Axial chest CT slice 80 of 133 (counted from the lowest slice); tube voltage 140 kVp, convolution kernel BONE; slices 2.50 mm thick, image width 285 mm.
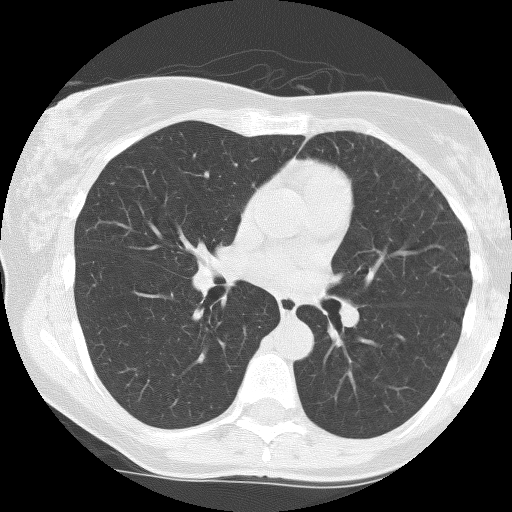
Pulmonary nodule at left=416, top=174, right=421, bottom=180 (box = that reader's outline on this slice), outlined by one of the four readers; longest diameter on this slice 4.3 mm. That reader's ratings, for the whole nodule: texture 3/5 (part-solid); margin 1/5 (indistinct); sphericity 3/5 (ovoid); calcification absent; internal structure soft tissue; subtlety 1/5; malignancy likelihood 1/5. Scale key (1–5): texture non-solid→solid, margin indistinct→circumscribed, sphericity linear→round, subtlety extremely subtle→obvious, malignancy likelihood highly unlikely→highly suspicious of cancer. Box edges are in pixels from the top-left corner of the image.